Axial chest CT slice 360 of 413 (counted from the lowest slice); tube voltage 120 kVp, convolution kernel STANDARD; slices 1.25 mm thick, image width 320 mm.
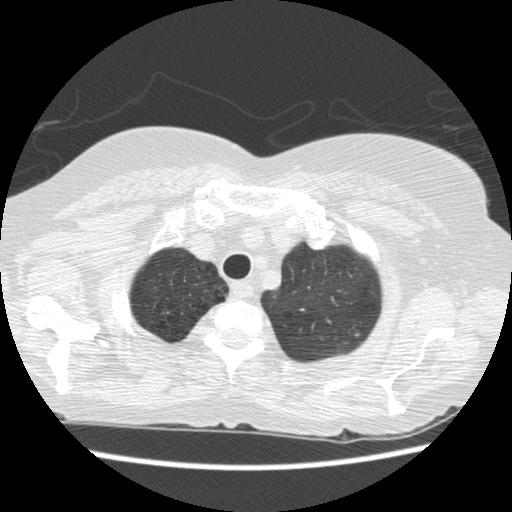
Pulmonary nodule at left=353, top=333, right=361, bottom=338 (box = that reader's outline on this slice), outlined by one of the four readers; longest diameter on this slice 5.6 mm. That reader's ratings, for the whole nodule: texture 5/5 (solid); margin 5/5 (circumscribed); sphericity 4/5; calcification absent; internal structure soft tissue; subtlety 4/5; malignancy likelihood 4/5. Scale key (1–5): texture non-solid→solid, margin indistinct→circumscribed, sphericity linear→round, subtlety extremely subtle→obvious, malignancy likelihood highly unlikely→highly suspicious of cancer. Box edges are in pixels from the top-left corner of the image.